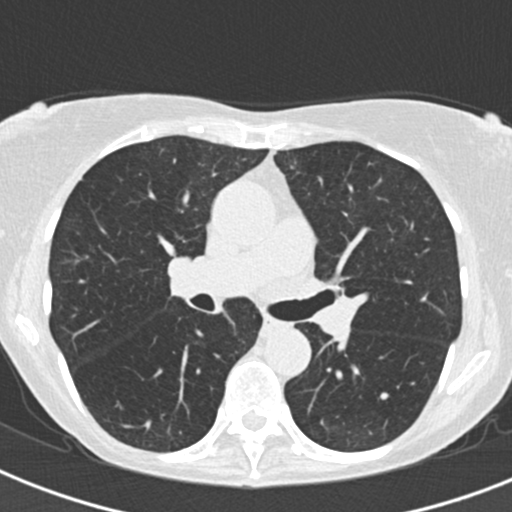
Axial slice 111 of 192 of a chest CT (slice 1 is the lowest), reconstructed with the B30f kernel at 120 kVp; 2.00 mm slice thickness and 290 mm image width.
Pulmonary nodule at left=379, top=392, right=390, bottom=401 (box = the union of the readers' outlines on this slice), outlined by three of the four readers; longest diameter on this slice 5.8–6.5 mm across the three outlines. The readers' ratings, as ranges where they differ, for the whole nodule: texture 5/5 (solid), all three readers agreeing; margin from 4/5 to 5/5 (circumscribed) across the three readers; sphericity from 3/5 (ovoid) to 5/5 (round) across the three readers; calcification absent from all three readers; internal structure soft tissue, all three readers agreeing; subtlety rated between 2 and 4 out of 5 by the three readers; malignancy likelihood 3/5 from all three readers. Scale key (1–5): texture non-solid→solid, margin indistinct→circumscribed, sphericity linear→round, subtlety extremely subtle→obvious, malignancy likelihood highly unlikely→highly suspicious of cancer. Box edges are in pixels from the top-left corner of the image.